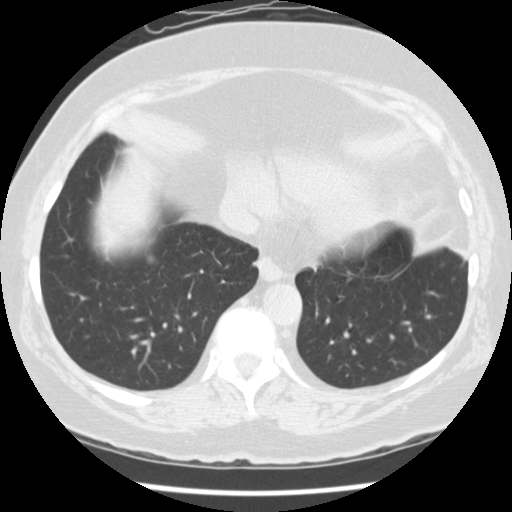
One axial slice (39 of 144, counting up from the lowest) of a chest CT acquired at 120 kVp with the STANDARD kernel; the image is 320 mm wide and the slice is 2.50 mm thick.
Pulmonary nodule outlined by all four readers; box left=144, top=253, right=157, bottom=266 (the union of the readers' outlines on this slice); longest diameter on this slice 2.8–9.5 mm across the four outlines. The readers' ratings, as ranges where they differ, for the whole nodule: texture 5/5 (solid), all four readers agreeing; margin from 3/5 to 5/5 (circumscribed) across the four readers; sphericity from 3/5 (ovoid) to 5/5 (round) across the four readers; calcification absent from all four readers; internal structure soft tissue, all four readers agreeing; subtlety from 3/5 to 5/5 across the four readers; malignancy likelihood from 3/5 to 4/5 across the four readers. Scale key (1–5): texture non-solid→solid, margin indistinct→circumscribed, sphericity linear→round, subtlety extremely subtle→obvious, malignancy likelihood highly unlikely→highly suspicious of cancer. Box edges are in pixels from the top-left corner of the image.